Axial chest CT slice 45 of 114 (counted from the lowest slice); tube voltage 120 kVp, convolution kernel STANDARD; slices 2.50 mm thick, image width 360 mm.
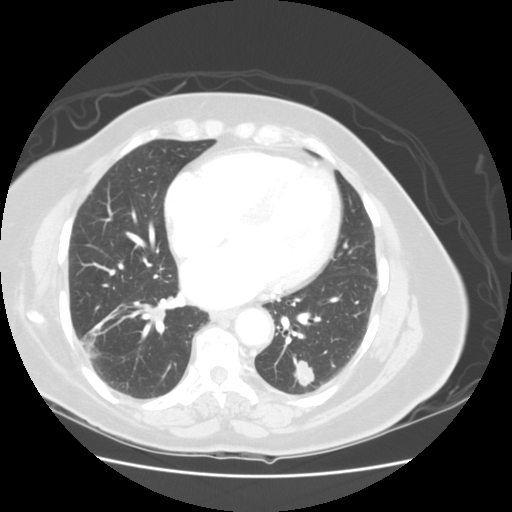
Pulmonary nodule at left=293, top=354, right=315, bottom=387 (box = the union of the readers' outlines on this slice), outlined by three of the four readers; median longest diameter on this slice 20.2 mm (readers' outlines 19.4–24.7 mm). Median ratings and the readers' spread, for the whole nodule: texture 5/5 (solid), all three readers agreeing; median margin 4/5 (readers ranged 4/5 to 5/5 (circumscribed)); sphericity 3/5 (ovoid) from all three readers; calcification absent from all three readers; internal structure soft tissue, all three readers agreeing; subtlety 5/5 from all three readers; median malignancy likelihood 5/5 (readers ranged 2–5). Scale key (1–5): texture non-solid→solid, margin indistinct→circumscribed, sphericity linear→round, subtlety extremely subtle→obvious, malignancy likelihood highly unlikely→highly suspicious of cancer. Box edges are in pixels from the top-left corner of the image.